Chest CT, axial plane, 120 kVp, kernel B30f. Slice 121/177 from the bottom of the scan; thickness 2.00 mm; image width 329 mm.
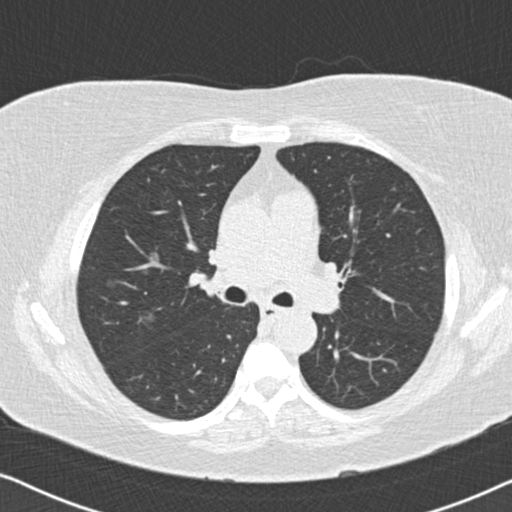
Three pulmonary nodules on this slice, listed from the image's left to its right. (1) Pulmonary nodule at left=106, top=280, right=116, bottom=288 (box = the union of the readers' outlines on this slice), outlined by two of the four readers; longest diameter on this slice 6.4 mm on average over the two outlines (5.9–6.9 mm). Ratings, by the readers' most common answer with dissent counted, for the whole nodule: texture 1/5 (non-solid), both readers agreeing; margin split among the readers: 1/5 (indistinct) (one), 2/5 (one); sphericity split among the readers: 4/5 (one), 5/5 (round) (one); calcification absent from both readers; internal structure soft tissue from both readers; subtlety split among the readers: 1/5 (one), 3/5 (one); malignancy likelihood 3/5, both readers agreeing. (2) Pulmonary nodule at left=144, top=313, right=156, bottom=322 (box = the union of the readers' outlines on this slice), outlined by two of the four readers; longest diameter on this slice 6.7 mm on average over the two outlines (6.5–7.0 mm). Ratings, by the readers' most common answer with dissent counted, for the whole nodule: texture 1/5 (non-solid) from both readers; margin 1/5 (indistinct), both readers agreeing; sphericity split among the readers: 2/5 (one), 5/5 (round) (one); calcification absent from both readers; internal structure soft tissue, both readers agreeing; subtlety split among the readers: 1/5 (one), 3/5 (one); malignancy likelihood 3/5 from both readers. (3) Pulmonary nodule at left=149, top=253, right=158, bottom=263 (box = the union of the readers' outlines on this slice), outlined by two of the four readers; longest diameter on this slice 6.4–7.5 mm across the two outlines. Ratings across the readers, for the whole nodule: texture 1/5 (non-solid), both readers agreeing; margin 1/5 (indistinct) from both readers; sphericity from 3/5 (ovoid) to 5/5 (round) across the two readers; calcification absent, both readers agreeing; internal structure soft tissue from both readers; subtlety from 2/5 to 5/5 across the two readers; malignancy likelihood 3/5, both readers agreeing. Scale key (1–5): texture non-solid→solid, margin indistinct→circumscribed, sphericity linear→round, subtlety extremely subtle→obvious, malignancy likelihood highly unlikely→highly suspicious of cancer. Box edges are in pixels from the top-left corner of the image.